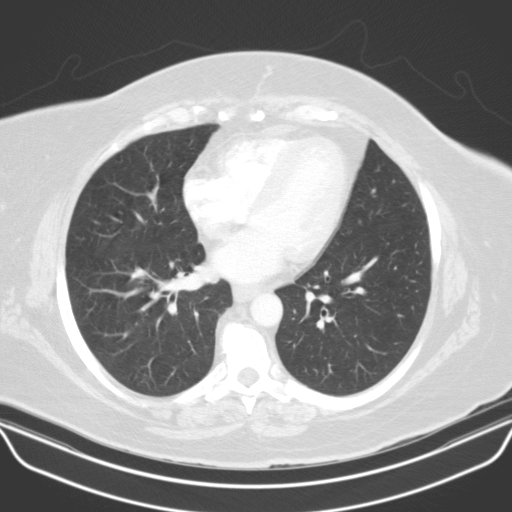
Chest CT, axial plane, 130 kVp, kernel B31s. Slice 63/121 from the bottom of the scan; thickness 3.00 mm; image width 392 mm.
This slice carries no reader outline of a nodule 3 mm or larger.